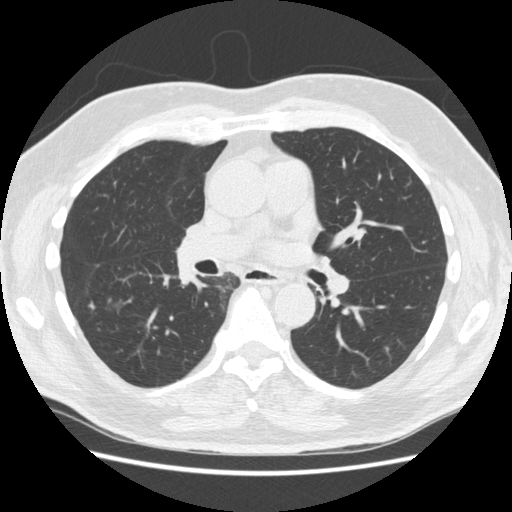
Axial chest CT slice 283 of 557 (counted from the lowest slice); tube voltage 120 kVp, convolution kernel STANDARD; slices 1.25 mm thick, image width 360 mm.
Pulmonary nodule outlined by all four readers, two of them on this slice; box left=113, top=300, right=121, bottom=310 (the union of the readers' outlines on this slice); longest diameter on this slice 5.1–7.9 mm across the two outlines. The readers' ratings, as ranges where they differ, for the whole nodule: texture from 4/5 to 5/5 (solid) across the four readers; margin from 3/5 to 5/5 (circumscribed) across the four readers; sphericity from 2/5 to 3/5 (ovoid) across the four readers; calcification absent from all four readers; internal structure soft tissue from all four readers; subtlety from 4/5 to 5/5 across the four readers; malignancy likelihood 2–5/5 (the readers disagree). Scale key (1–5): texture non-solid→solid, margin indistinct→circumscribed, sphericity linear→round, subtlety extremely subtle→obvious, malignancy likelihood highly unlikely→highly suspicious of cancer. Box edges are in pixels from the top-left corner of the image.